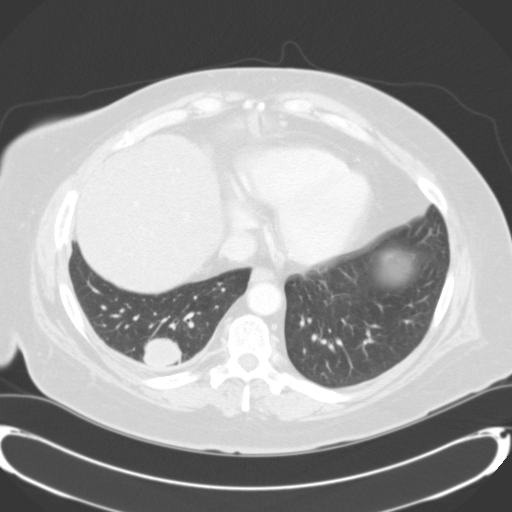
Axial slice 60 of 124 of a chest CT (slice 1 is the lowest), reconstructed with the B31f kernel at 120 kVp; 3.00 mm slice thickness and 391 mm image width.
Pulmonary nodule, outlined by three of the four readers. Box on this slice left=143, top=338, right=183, bottom=367, the union of the readers' outlines on this slice; the three outlines give a longest diameter on this slice between 30.2 and 31.6 mm. The readers' ratings, as ranges where they differ, for the whole nodule: texture from 4/5 to 5/5 (solid) across the three readers; margin from 4/5 to 5/5 (circumscribed) across the three readers; sphericity 4/5, all three readers agreeing; calcification absent from all three readers; internal structure soft tissue from all three readers; subtlety 5/5 from all three readers; malignancy likelihood 3–5/5 (the readers disagree). Scale key (1–5): texture non-solid→solid, margin indistinct→circumscribed, sphericity linear→round, subtlety extremely subtle→obvious, malignancy likelihood highly unlikely→highly suspicious of cancer. Box edges are in pixels from the top-left corner of the image.